One axial slice (56 of 156, counting up from the lowest) of a chest CT acquired at 120 kVp with the STANDARD kernel; the image is 330 mm wide and the slice is 2.50 mm thick.
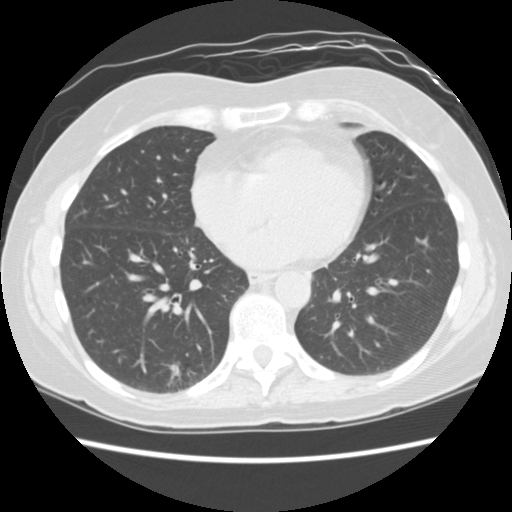
Pulmonary nodule outlined by all four readers, three of them on this slice; box left=169, top=361, right=181, bottom=378 (the union of the readers' outlines on this slice); the three outlines give a longest diameter on this slice between 6.3 and 11.3 mm. Ratings across the readers, for the whole nodule: texture 5/5 (solid) from all four readers; margin from 4/5 to 5/5 (circumscribed) across the four readers; sphericity from 3/5 (ovoid) to 5/5 (round) across the four readers; calcification: solid calcification (three), absent (one); internal structure soft tissue, all four readers agreeing; subtlety 5/5, all four readers agreeing; malignancy likelihood from 1/5 to 5/5 across the four readers. Scale key (1–5): texture non-solid→solid, margin indistinct→circumscribed, sphericity linear→round, subtlety extremely subtle→obvious, malignancy likelihood highly unlikely→highly suspicious of cancer. Box edges are in pixels from the top-left corner of the image.